Chest CT, axial plane, 120 kVp, kernel STANDARD. Slice 268/567 from the bottom of the scan; thickness 1.25 mm; image width 380 mm.
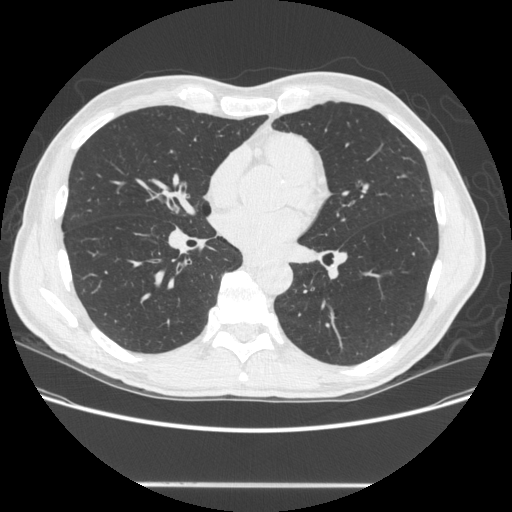
This slice carries no reader outline of a nodule 3 mm or larger.